Chest CT, axial plane, 120 kVp, kernel STANDARD. Slice 122/567 from the bottom of the scan; thickness 1.25 mm; image width 380 mm.
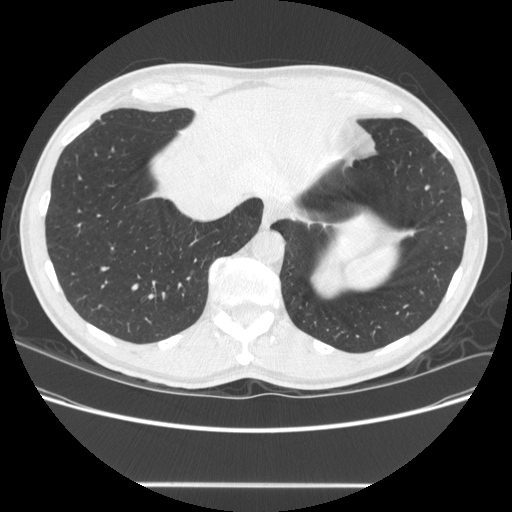
Pulmonary nodule outlined by all four readers; box left=424, top=184, right=431, bottom=191 (the union of the readers' outlines on this slice); median longest diameter on this slice 5.2 mm (readers' outlines 5.0–5.4 mm). Median ratings and the readers' spread, for the whole nodule: texture 5/5 (solid), all four readers agreeing; median margin 4.5/5 (readers ranged 4/5 to 5/5 (circumscribed)); median sphericity 3/5 (ovoid) (readers ranged 2/5 to 3/5 (ovoid)); calcification: absent (three), solid calcification (one); internal structure soft tissue, all four readers agreeing; subtlety 4/5 at the median of four readers, spread 3–4; malignancy likelihood 2/5 at the median of four readers, spread 1–3. Scale key (1–5): texture non-solid→solid, margin indistinct→circumscribed, sphericity linear→round, subtlety extremely subtle→obvious, malignancy likelihood highly unlikely→highly suspicious of cancer. Box edges are in pixels from the top-left corner of the image.